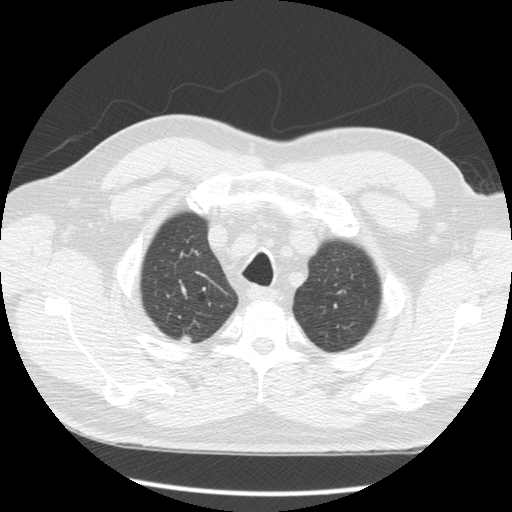
Slice 146/163 of a chest CT, counting up from the lowest; image width 360 mm, slice thickness 2.50 mm. Pulmonary nodule, outlined by all four readers. Box on this slice left=180, top=334, right=193, bottom=343, the union of the readers' outlines on this slice; longest diameter on this slice 8.3 mm on average over the four outlines (7.6–8.9 mm). Ratings, by the readers' most common answer with dissent counted, for the whole nodule: texture 5/5 (solid) by three of four readers; the rest gave 4/5 (one); margin 3/5 by two of four readers; the rest gave 2/5 (one), 4/5 (one); sphericity split among the readers: 3/5 (ovoid) (two), 4/5 (two); calcification absent, all four readers agreeing; internal structure soft tissue, all four readers agreeing; subtlety 5/5 by three of four readers; the rest gave 4/5 (one); malignancy likelihood 4/5 by three of four readers; the rest gave 3/5 (one). Scale key (1–5): texture non-solid→solid, margin indistinct→circumscribed, sphericity linear→round, subtlety extremely subtle→obvious, malignancy likelihood highly unlikely→highly suspicious of cancer. Box edges are in pixels from the top-left corner of the image.
Acquired at 120 kVp and reconstructed with the STANDARD kernel.